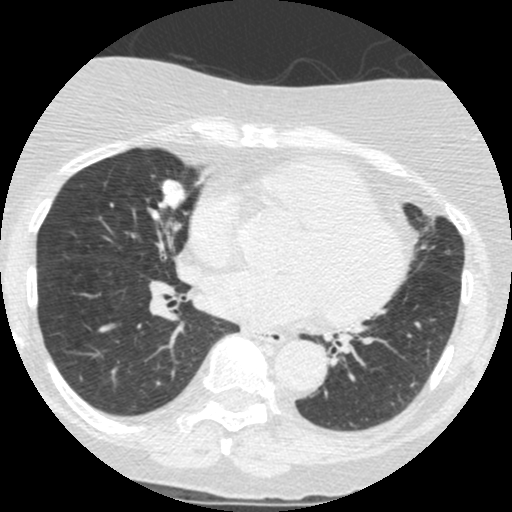
This is axial slice 170 of 426 (slice 1 is the lowest) of a chest CT; the image is 280 mm wide and the slice is 1.25 mm thick. Pulmonary nodule, outlined by all four readers. Box on this slice left=162, top=179, right=186, bottom=209, the union of the readers' outlines on this slice; median longest diameter on this slice 16.3 mm (readers' outlines 14.7–17.0 mm). Ratings, median across the readers with their spread, for the whole nodule: median texture 5/5 (solid) (readers ranged 4/5 to 5/5 (solid)); median margin 3.5/5 (readers ranged 2/5 to 5/5 (circumscribed)); median sphericity 4/5 (readers ranged 3/5 (ovoid) to 5/5 (round)); calcification: absent (three), non-central calcification (one); internal structure soft tissue, all four readers agreeing; subtlety 4.5/5 at the median of four readers, spread 3–5; malignancy likelihood 3.5/5 at the median of four readers, spread 2–4. Scale key (1–5): texture non-solid→solid, margin indistinct→circumscribed, sphericity linear→round, subtlety extremely subtle→obvious, malignancy likelihood highly unlikely→highly suspicious of cancer. Box edges are in pixels from the top-left corner of the image.
Acquired at 120 kVp and reconstructed with the STANDARD kernel.